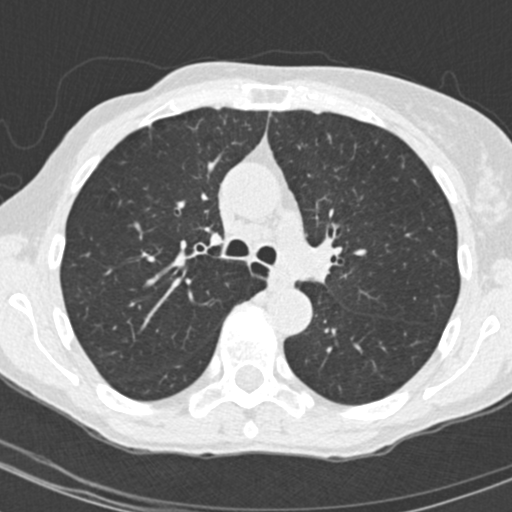
One axial slice (133 of 202, counting up from the lowest) of a chest CT acquired at 120 kVp with the B30f kernel; the image is 290 mm wide and the slice is 2.00 mm thick.
No nodule of 3 mm or larger was outlined by any of the four readers on this slice.